One axial slice (145 of 429, counting up from the lowest) of a chest CT acquired at 120 kVp with the STANDARD kernel; the image is 300 mm wide and the slice is 1.25 mm thick.
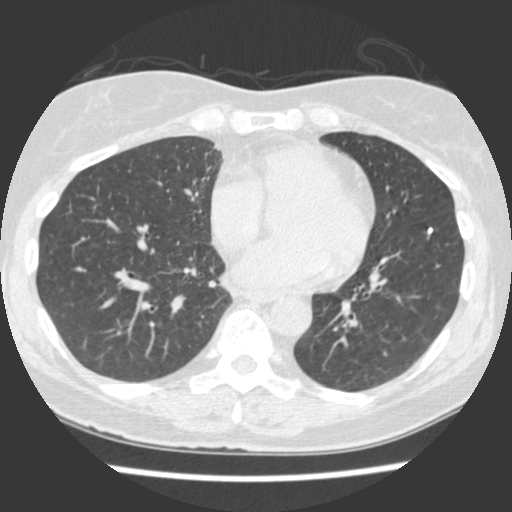
Pulmonary nodule at left=427, top=227, right=434, bottom=235 (box = the union of the readers' outlines on this slice), outlined by all four readers; median longest diameter on this slice 4.8 mm (readers' outlines 3.2–5.0 mm). Ratings, median across the readers with their spread, for the whole nodule: texture 5/5 (solid), all four readers agreeing; margin 5/5 (circumscribed) from all four readers; median sphericity 4.5/5 (readers ranged 3/5 (ovoid) to 5/5 (round)); calcification solid calcification, all four readers agreeing; internal structure soft tissue, all four readers agreeing; subtlety 4.5/5 at the median of four readers, spread 4–5; malignancy likelihood 1/5, all four readers agreeing. Scale key (1–5): texture non-solid→solid, margin indistinct→circumscribed, sphericity linear→round, subtlety extremely subtle→obvious, malignancy likelihood highly unlikely→highly suspicious of cancer. Box edges are in pixels from the top-left corner of the image.